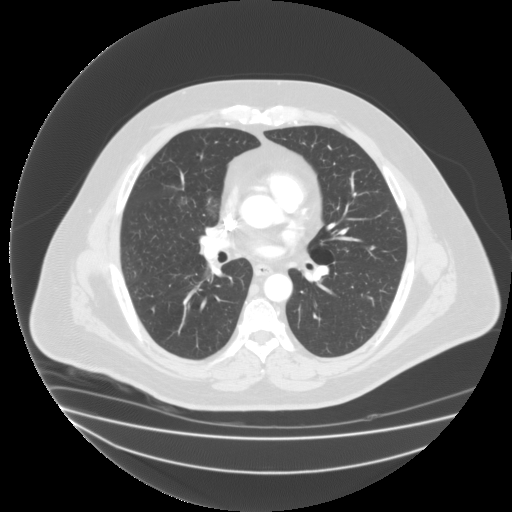
This is axial slice 101 of 183 (slice 1 is the lowest) of a chest CT; the image is 484 mm wide and the slice is 2.00 mm thick. Two pulmonary nodules are outlined on this slice; from the image's left to its right: (1) Pulmonary nodule, outlined by two of the four readers. Box on this slice left=178, top=196, right=188, bottom=206, the union of the readers' outlines on this slice; median longest diameter on this slice 10.2 mm (readers' outlines 8.9–11.4 mm). Ratings, median across the readers with their spread, for the whole nodule: texture 1/5 (non-solid) from both readers; margin 1/5 (indistinct) from both readers; sphericity 4/5 from both readers; calcification absent, both readers agreeing; internal structure split among the readers: soft tissue (one), fluid (one); subtlety 3/5 at the median of two readers, spread 2–4; malignancy likelihood 3/5 from both readers. (2) Pulmonary nodule at left=204, top=196, right=220, bottom=221 (box = the union of the readers' outlines on this slice), outlined by three of the four readers; longest diameter on this slice 25.1 mm on average over the three outlines (25.1 mm). The readers' prevailing ratings and who disagreed, for the whole nodule: texture 1/5 (non-solid), all three readers agreeing; most readers (two of three) put margin at 2/5, others 3/5 (one); most readers (two of three) put sphericity at 3/5 (ovoid), others 4/5 (one); calcification absent from all three readers; internal structure soft tissue by two of three readers, fluid (one); subtlety 2/5 by two of three readers; the rest gave 5/5 (one); most readers (two of three) put malignancy likelihood at 3/5, others 4/5 (one). Scale key (1–5): texture non-solid→solid, margin indistinct→circumscribed, sphericity linear→round, subtlety extremely subtle→obvious, malignancy likelihood highly unlikely→highly suspicious of cancer. Box edges are in pixels from the top-left corner of the image.
Acquired at 135 kVp and reconstructed with the FC03 kernel.